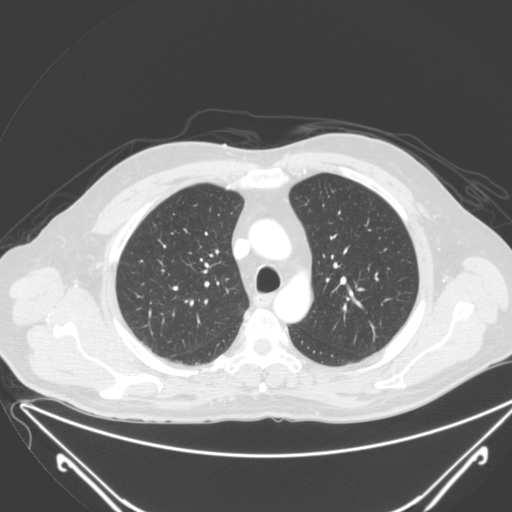
This is axial slice 184 of 250 (slice 1 is the lowest) of a chest CT; the image is 427 mm wide and the slice is 2.00 mm thick. The readers outlined no nodule of 3 mm or more on this slice.
Tube voltage 120 kVp; convolution kernel B.